Chest CT, axial plane, 120 kVp, kernel D. Slice 97/280 from the bottom of the scan; thickness 1.00 mm; image width 341 mm.
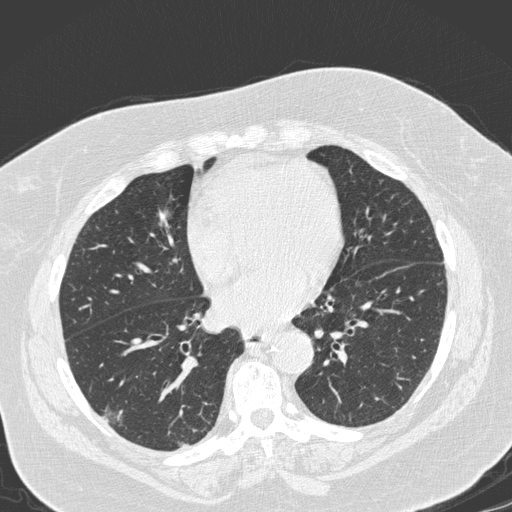
Two pulmonary nodules on this slice, listed from the image's left to its right. (1) Pulmonary nodule at left=105, top=404, right=124, bottom=425 (box = the union of the readers' outlines on this slice), outlined by two of the four readers; longest diameter on this slice 15.7 mm on average over the two outlines (15.2–16.3 mm). The readers' prevailing ratings and who disagreed, for the whole nodule: texture 1/5 (non-solid), both readers agreeing; margin 2/5 from both readers; sphericity split among the readers: 3/5 (ovoid) (one), 5/5 (round) (one); calcification absent, both readers agreeing; internal structure soft tissue from both readers; subtlety split among the readers: 1/5 (one), 4/5 (one); malignancy likelihood split among the readers: 2/5 (one), 3/5 (one). (2) Pulmonary nodule outlined by all four readers; box left=159, top=207, right=174, bottom=222 (the union of the readers' outlines on this slice); longest diameter on this slice 8.4 mm on average over the four outlines (6.3–9.5 mm). Ratings, by the readers' most common answer with dissent counted, for the whole nodule: texture 5/5 (solid) from all four readers; margin split among the readers: 4/5 (two), 5/5 (circumscribed) (two); sphericity 5/5 (round) by two of four readers; the rest gave 3/5 (ovoid) (one), 4/5 (one); calcification absent, all four readers agreeing; internal structure soft tissue from all four readers; subtlety 5/5, all four readers agreeing; malignancy likelihood 5/5 by two of four readers; the rest gave 2/5 (one), 4/5 (one). Scale key (1–5): texture non-solid→solid, margin indistinct→circumscribed, sphericity linear→round, subtlety extremely subtle→obvious, malignancy likelihood highly unlikely→highly suspicious of cancer. Box edges are in pixels from the top-left corner of the image.